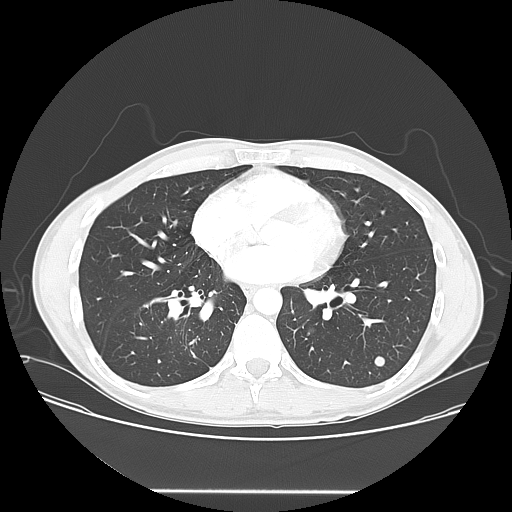
Axial slice 73 of 150 of a chest CT (slice 1 is the lowest), reconstructed with the LUNG kernel at 120 kVp; 2.50 mm slice thickness and 400 mm image width.
Two pulmonary nodules on this slice, listed from the image's left to its right. (1) Pulmonary nodule at left=309, top=327, right=317, bottom=333 (box = the one reader's outline on this slice), outlined by all four readers, one of them on this slice; longest diameter on this slice 6.7 mm. Median ratings and the readers' spread, for the whole nodule: texture 5/5 (solid) at the median of four readers, spread 4/5 to 5/5 (solid); median margin 4.5/5 (readers ranged 4/5 to 5/5 (circumscribed)); sphericity 4/5 at the median of four readers, spread 3/5 (ovoid) to 5/5 (round); calcification absent, all four readers agreeing; internal structure soft tissue, all four readers agreeing; subtlety 5/5 at the median of four readers, spread 3–5; malignancy likelihood 3.5/5 at the median of four readers, spread 2–5. (2) Pulmonary nodule outlined by all four readers; box left=374, top=356, right=385, bottom=367 (the union of the readers' outlines on this slice); longest diameter on this slice 9.1 mm on average over the four outlines (8.7–9.5 mm). The readers' prevailing ratings and who disagreed, for the whole nodule: texture 5/5 (solid) from all four readers; margin 5/5 (circumscribed), all four readers agreeing; sphericity 5/5 (round) by three of four readers; the rest gave 4/5 (one); calcification absent by three of four readers, solid calcification (one); internal structure soft tissue, all four readers agreeing; subtlety 5/5 by three of four readers; the rest gave 4/5 (one); malignancy likelihood 3/5 by two of four readers; the rest gave 1/5 (one), 4/5 (one). Scale key (1–5): texture non-solid→solid, margin indistinct→circumscribed, sphericity linear→round, subtlety extremely subtle→obvious, malignancy likelihood highly unlikely→highly suspicious of cancer. Box edges are in pixels from the top-left corner of the image.